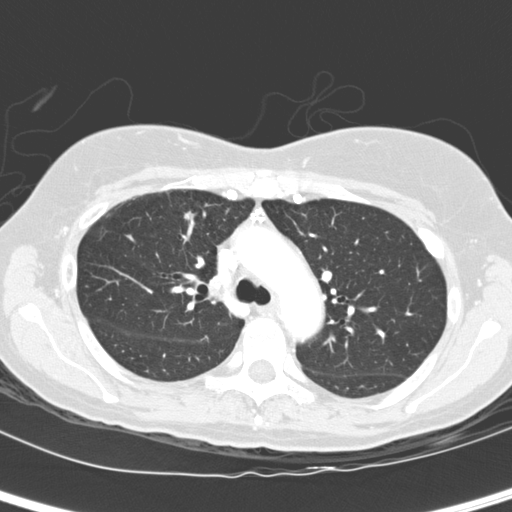
Axial chest CT slice 180 of 260 (counted from the lowest slice); 2.00 mm thick, image width 299 mm. Pulmonary nodule outlined by three of the four readers; box left=184, top=211, right=192, bottom=221 (the union of the readers' outlines on this slice); longest diameter on this slice 5.6 mm on average over the three outlines (3.9–6.7 mm). The readers' prevailing ratings and who disagreed, for the whole nodule: texture 5/5 (solid) by two of three readers; the rest gave 4/5 (one); most readers (two of three) put margin at 3/5, others 5/5 (circumscribed) (one); most readers (two of three) put sphericity at 4/5, others 3/5 (ovoid) (one); calcification absent, all three readers agreeing; internal structure soft tissue, all three readers agreeing; most readers (two of three) put subtlety at 2/5, others 3/5 (one); malignancy likelihood split among the readers: 1/5 (one), 3/5 (one), 4/5 (one). Scale key (1–5): texture non-solid→solid, margin indistinct→circumscribed, sphericity linear→round, subtlety extremely subtle→obvious, malignancy likelihood highly unlikely→highly suspicious of cancer. Box edges are in pixels from the top-left corner of the image.
Tube voltage 120 kVp; convolution kernel D.